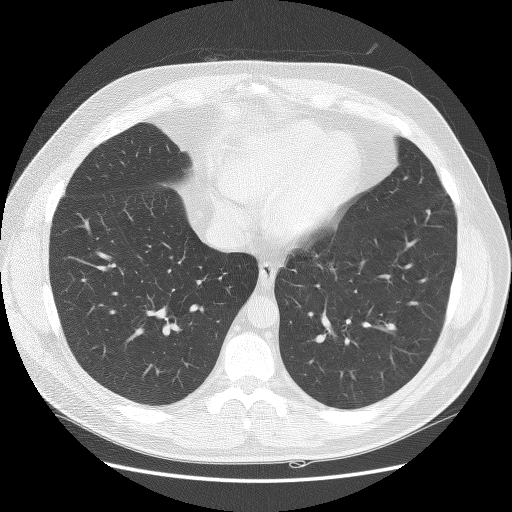
Axial chest CT slice 51 of 131 (counted from the lowest slice); 2.50 mm thick, image width 380 mm. Pulmonary nodule at left=426, top=209, right=431, bottom=215 (box = that reader's outline on this slice), outlined by one of the four readers; longest diameter on this slice 4.7 mm. That reader's ratings, for the whole nodule: texture 5/5 (solid); margin 4/5; sphericity 4/5; calcification absent; internal structure soft tissue; subtlety 1/5; malignancy likelihood 1/5. Scale key (1–5): texture non-solid→solid, margin indistinct→circumscribed, sphericity linear→round, subtlety extremely subtle→obvious, malignancy likelihood highly unlikely→highly suspicious of cancer. Box edges are in pixels from the top-left corner of the image.
Scan settings: 140 kVp, BONE reconstruction kernel.